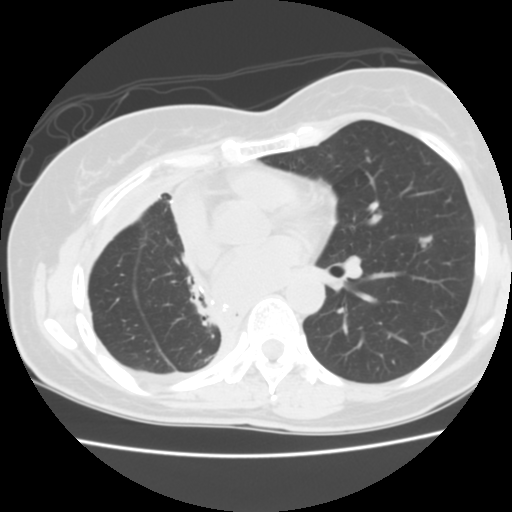
One axial slice (83 of 141, counting up from the lowest) of a chest CT acquired at 120 kVp with the STANDARD kernel; the image is 300 mm wide and the slice is 2.50 mm thick.
Pulmonary nodule, outlined by all four readers. Box on this slice left=418, top=234, right=433, bottom=248, the union of the readers' outlines on this slice; median longest diameter on this slice 9.0 mm (readers' outlines 8.7–9.8 mm). Ratings, median across the readers with their spread, for the whole nodule: texture 5/5 (solid) from all four readers; median margin 4/5 (readers ranged 3/5 to 5/5 (circumscribed)); sphericity 4.5/5 at the median of four readers, spread 4/5 to 5/5 (round); calcification absent from all four readers; internal structure soft tissue from all four readers; subtlety 5/5 at the median of four readers, spread 4–5; malignancy likelihood 3.5/5 at the median of four readers, spread 3–5. Scale key (1–5): texture non-solid→solid, margin indistinct→circumscribed, sphericity linear→round, subtlety extremely subtle→obvious, malignancy likelihood highly unlikely→highly suspicious of cancer. Box edges are in pixels from the top-left corner of the image.